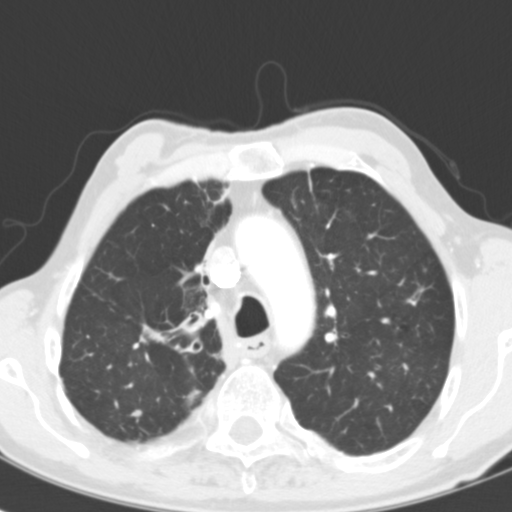
Axial slice 84 of 116 of a chest CT (slice 1 is the lowest), reconstructed with the B31f kernel at 120 kVp; 3.00 mm slice thickness and 280 mm image width.
Pulmonary nodule outlined by one of the four readers; box left=131, top=410, right=142, bottom=417 (that reader's outline on this slice); longest diameter on this slice 6.6 mm. Ratings by that reader, for the whole nodule: texture 5/5 (solid); margin 4/5; sphericity 3/5 (ovoid); calcification absent; internal structure soft tissue; subtlety 3/5; malignancy likelihood 3/5. Scale key (1–5): texture non-solid→solid, margin indistinct→circumscribed, sphericity linear→round, subtlety extremely subtle→obvious, malignancy likelihood highly unlikely→highly suspicious of cancer. Box edges are in pixels from the top-left corner of the image.